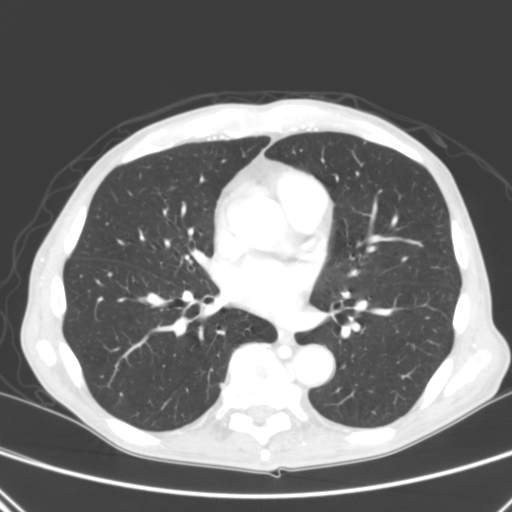
One axial slice (137 of 290, counting up from the lowest) of a chest CT acquired at 120 kVp with the B kernel; the image is 327 mm wide and the slice is 2.00 mm thick.
Pulmonary nodule outlined by one of the four readers; box left=219, top=382, right=222, bottom=389 (that reader's outline on this slice); longest diameter on this slice 4.6 mm. That reader's ratings, for the whole nodule: texture 5/5 (solid); margin 5/5 (circumscribed); sphericity 4/5; calcification absent; internal structure soft tissue; subtlety 5/5; malignancy likelihood 3/5. Scale key (1–5): texture non-solid→solid, margin indistinct→circumscribed, sphericity linear→round, subtlety extremely subtle→obvious, malignancy likelihood highly unlikely→highly suspicious of cancer. Box edges are in pixels from the top-left corner of the image.